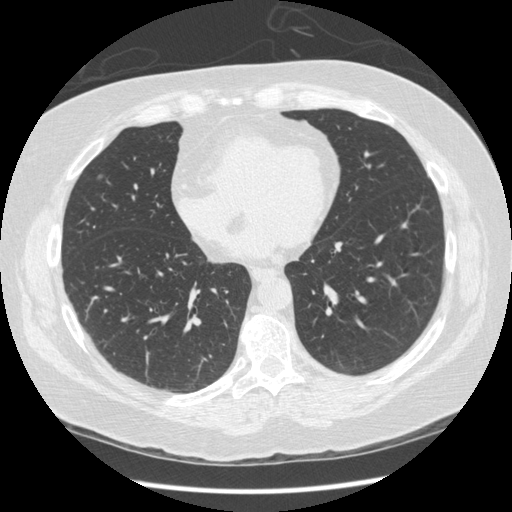
One axial slice (161 of 436, counting up from the lowest) of a chest CT acquired at 120 kVp with the STANDARD kernel; the image is 360 mm wide and the slice is 1.25 mm thick.
Pulmonary nodule outlined by all four readers, two of them on this slice; box left=96, top=174, right=104, bottom=180 (the union of the readers' outlines on this slice); median longest diameter on this slice 6.2 mm (readers' outlines 5.7–6.6 mm). Ratings, median across the readers with their spread, for the whole nodule: texture 5/5 (solid), all four readers agreeing; median margin 4/5 (readers ranged 4/5 to 5/5 (circumscribed)); sphericity 4.5/5 at the median of four readers, spread 3/5 (ovoid) to 5/5 (round); calcification absent from all four readers; internal structure soft tissue, all four readers agreeing; subtlety 4/5 at the median of four readers, spread 3–5; malignancy likelihood 3/5 at the median of four readers, spread 2–4. Scale key (1–5): texture non-solid→solid, margin indistinct→circumscribed, sphericity linear→round, subtlety extremely subtle→obvious, malignancy likelihood highly unlikely→highly suspicious of cancer. Box edges are in pixels from the top-left corner of the image.